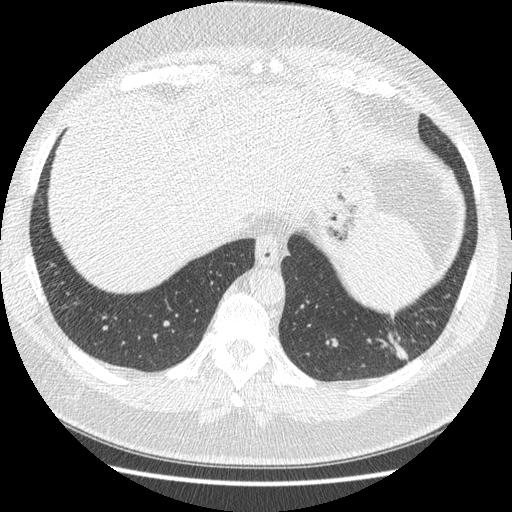
Axial chest CT slice 65 of 421 (counted from the lowest slice); tube voltage 120 kVp, convolution kernel STANDARD; slices 1.25 mm thick, image width 360 mm.
Pulmonary nodule outlined four times (the source holds four more outlines, not used); box left=375, top=312, right=409, bottom=361 (the union of the readers' outlines on this slice); median longest diameter on this slice 22.1 mm (readers' outlines 11.4–36.0 mm). Ratings, median across the readers with their spread, for the whole nodule: median texture 5/5 (solid) (readers ranged 4/5 to 5/5 (solid)); margin 4/5 at the median of four readers, spread 3/5 to 4/5; median sphericity 2.5/5 (readers ranged 2/5 to 4/5); calcification absent, all four readers agreeing; internal structure soft tissue from all four readers; subtlety 5/5 at the median of four readers, spread 4–5; median malignancy likelihood 3.5/5 (readers ranged 2–5). Scale key (1–5): texture non-solid→solid, margin indistinct→circumscribed, sphericity linear→round, subtlety extremely subtle→obvious, malignancy likelihood highly unlikely→highly suspicious of cancer. Box edges are in pixels from the top-left corner of the image.